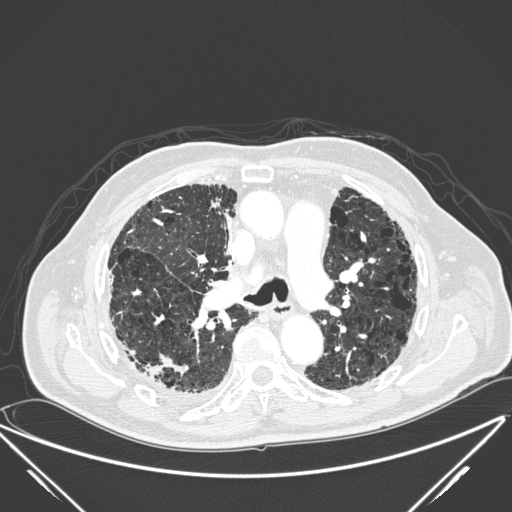
Axial slice 149 of 278 of a chest CT (slice 1 is the lowest), reconstructed with the D kernel at 120 kVp; 1.00 mm slice thickness and 416 mm image width.
Pulmonary nodule outlined by all four readers; box left=145, top=353, right=188, bottom=380 (the union of the readers' outlines on this slice); median longest diameter on this slice 30.2 mm (readers' outlines 8.1–31.4 mm). Ratings, median across the readers with their spread, for the whole nodule: texture 5/5 (solid), all four readers agreeing; margin 2.5/5 at the median of four readers, spread 1/5 (indistinct) to 5/5 (circumscribed); median sphericity 2/5 (readers ranged 2/5 to 5/5 (round)); calcification absent from all four readers; internal structure soft tissue from all four readers; median subtlety 4.5/5 (readers ranged 4–5); median malignancy likelihood 4.5/5 (readers ranged 3–5). Scale key (1–5): texture non-solid→solid, margin indistinct→circumscribed, sphericity linear→round, subtlety extremely subtle→obvious, malignancy likelihood highly unlikely→highly suspicious of cancer. Box edges are in pixels from the top-left corner of the image.